One axial slice (231 of 261, counting up from the lowest) of a chest CT acquired at 120 kVp with the STANDARD kernel; the image is 400 mm wide and the slice is 1.25 mm thick.
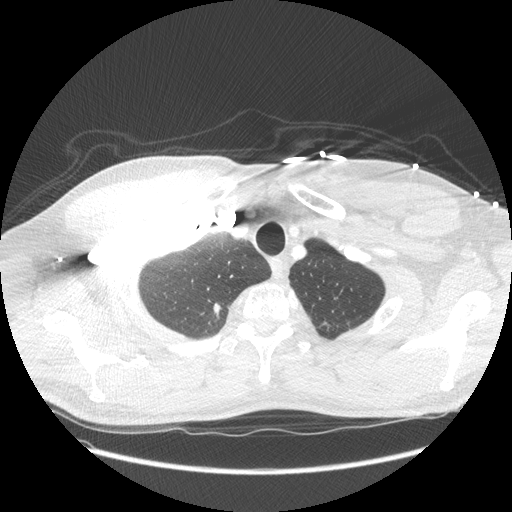
Pulmonary nodule at left=213, top=302, right=221, bottom=319 (box = the union of the readers' outlines on this slice), outlined by all four readers; the four outlines give a longest diameter on this slice between 11.0 and 12.9 mm. The readers' ratings, as ranges where they differ, for the whole nodule: texture 5/5 (solid) from all four readers; margin from 3/5 to 5/5 (circumscribed) across the four readers; sphericity from 2/5 to 5/5 (round) across the four readers; calcification: absent (three), solid calcification (one); internal structure soft tissue from all four readers; subtlety from 2/5 to 5/5 across the four readers; malignancy likelihood rated between 1 and 3 out of 5 by the four readers. Scale key (1–5): texture non-solid→solid, margin indistinct→circumscribed, sphericity linear→round, subtlety extremely subtle→obvious, malignancy likelihood highly unlikely→highly suspicious of cancer. Box edges are in pixels from the top-left corner of the image.